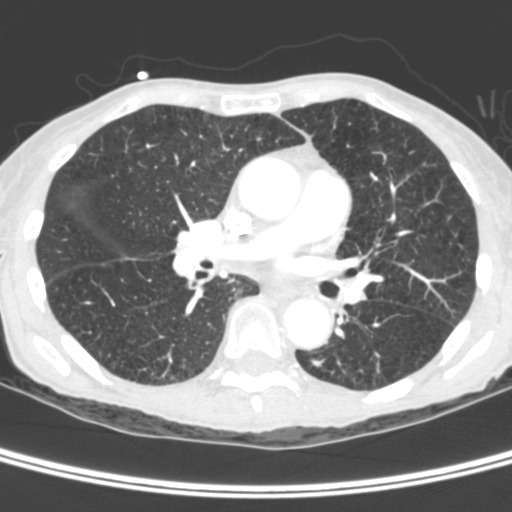
Slice 203/400 of a chest CT, counting up from the lowest; image width 270 mm, slice thickness 1.50 mm. Pulmonary nodule, outlined by three of the four readers. Box on this slice left=310, top=359, right=324, bottom=367, the union of the readers' outlines on this slice; longest diameter on this slice 6.0 mm on average over the three outlines (5.2–7.0 mm). Ratings, by the readers' most common answer with dissent counted, for the whole nodule: texture 5/5 (solid), all three readers agreeing; margin 4/5 by two of three readers; the rest gave 3/5 (one); most readers (two of three) put sphericity at 3/5 (ovoid), others 2/5 (one); calcification absent from all three readers; internal structure soft tissue, all three readers agreeing; most readers (two of three) put subtlety at 3/5, others 5/5 (one); malignancy likelihood split among the readers: 1/5 (one), 2/5 (one), 4/5 (one). Scale key (1–5): texture non-solid→solid, margin indistinct→circumscribed, sphericity linear→round, subtlety extremely subtle→obvious, malignancy likelihood highly unlikely→highly suspicious of cancer. Box edges are in pixels from the top-left corner of the image.
Tube voltage 120 kVp; convolution kernel C.